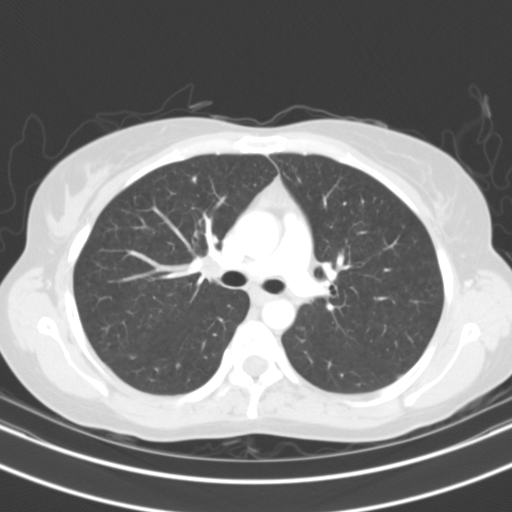
Chest CT, axial plane, 130 kVp, kernel B31s. Slice 73/108 from the bottom of the scan; thickness 3.00 mm; image width 322 mm.
Pulmonary nodule outlined by three of the four readers, two of them on this slice; box left=192, top=177, right=197, bottom=182 (the union of the readers' outlines on this slice); median longest diameter on this slice 3.0 mm (readers' outlines 2.3–3.7 mm). Median ratings and the readers' spread, for the whole nodule: texture 5/5 (solid) from all three readers; margin 5/5 (circumscribed) at the median of three readers, spread 4/5 to 5/5 (circumscribed); sphericity 4/5 at the median of three readers, spread 3/5 (ovoid) to 5/5 (round); calcification solid calcification from all three readers; internal structure soft tissue, all three readers agreeing; median subtlety 3/5 (readers ranged 3–5); malignancy likelihood 1/5, all three readers agreeing. Scale key (1–5): texture non-solid→solid, margin indistinct→circumscribed, sphericity linear→round, subtlety extremely subtle→obvious, malignancy likelihood highly unlikely→highly suspicious of cancer. Box edges are in pixels from the top-left corner of the image.